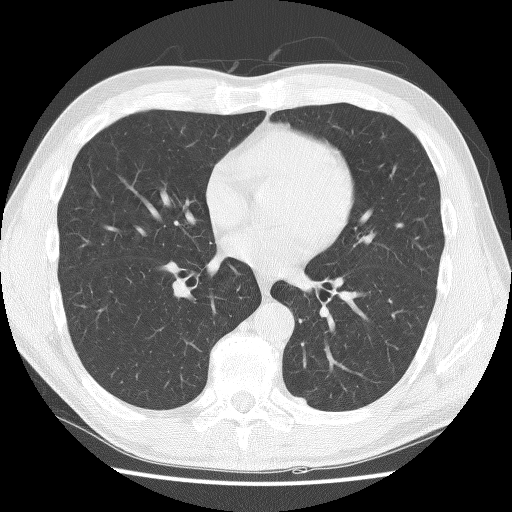
Axial chest CT slice 62 of 132 (counted from the lowest slice); tube voltage 140 kVp, convolution kernel BONE; slices 2.50 mm thick, image width 336 mm.
Pulmonary nodule at left=294, top=398, right=305, bottom=405 (box = that reader's outline on this slice), outlined by one of the four readers; longest diameter on this slice 8.6 mm. That reader's ratings, for the whole nodule: texture 4/5; margin 4/5; sphericity 2/5; calcification absent; internal structure soft tissue; subtlety 4/5; malignancy likelihood 2/5. Scale key (1–5): texture non-solid→solid, margin indistinct→circumscribed, sphericity linear→round, subtlety extremely subtle→obvious, malignancy likelihood highly unlikely→highly suspicious of cancer. Box edges are in pixels from the top-left corner of the image.